One axial slice (129 of 241, counting up from the lowest) of a chest CT acquired at 120 kVp with the BONE kernel; the image is 312 mm wide and the slice is 1.25 mm thick.
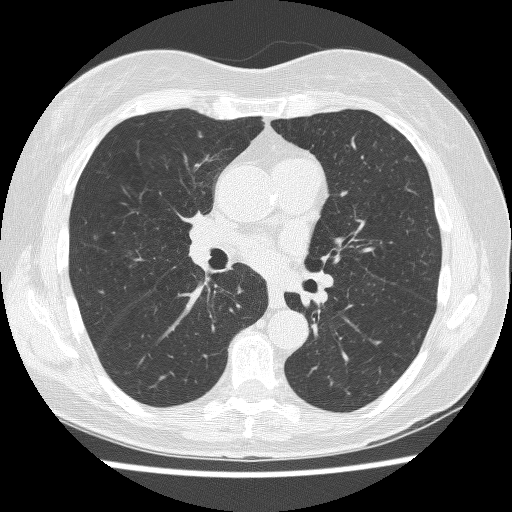
Pulmonary nodule at left=197, top=129, right=204, bottom=138 (box = that reader's outline on this slice), outlined by one of the four readers; longest diameter on this slice 6.9 mm. That reader's ratings, for the whole nodule: texture 1/5 (non-solid); margin 1/5 (indistinct); sphericity 4/5; calcification absent; internal structure soft tissue; subtlety 4/5; malignancy likelihood 3/5. Scale key (1–5): texture non-solid→solid, margin indistinct→circumscribed, sphericity linear→round, subtlety extremely subtle→obvious, malignancy likelihood highly unlikely→highly suspicious of cancer. Box edges are in pixels from the top-left corner of the image.